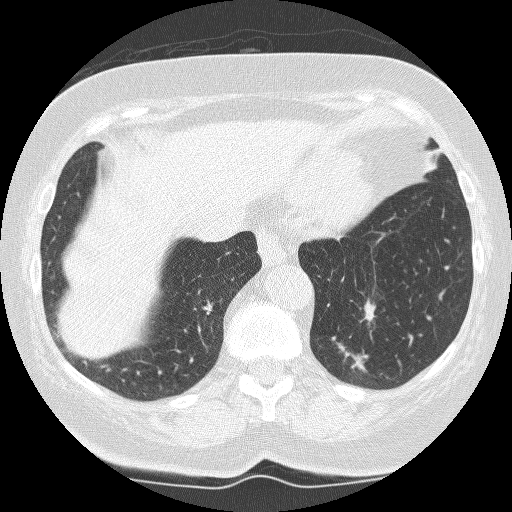
One axial slice (72 of 246, counting up from the lowest) of a chest CT acquired at 120 kVp with the BONE kernel; the image is 290 mm wide and the slice is 1.25 mm thick.
Pulmonary nodule, outlined by all four readers. Box on this slice left=362, top=298, right=377, bottom=323, the union of the readers' outlines on this slice; median longest diameter on this slice 12.8 mm (readers' outlines 9.9–13.8 mm). Median ratings and the readers' spread, for the whole nodule: texture 5/5 (solid), all four readers agreeing; margin 3/5 at the median of four readers, spread 2/5 to 4/5; median sphericity 3.5/5 (readers ranged 2/5 to 4/5); calcification absent from all four readers; internal structure soft tissue from all four readers; subtlety 4.5/5 at the median of four readers, spread 4–5; median malignancy likelihood 4.5/5 (readers ranged 3–5). Scale key (1–5): texture non-solid→solid, margin indistinct→circumscribed, sphericity linear→round, subtlety extremely subtle→obvious, malignancy likelihood highly unlikely→highly suspicious of cancer. Box edges are in pixels from the top-left corner of the image.